One axial slice (333 of 583, counting up from the lowest) of a chest CT acquired at 120 kVp with the STANDARD kernel; the image is 360 mm wide and the slice is 1.25 mm thick.
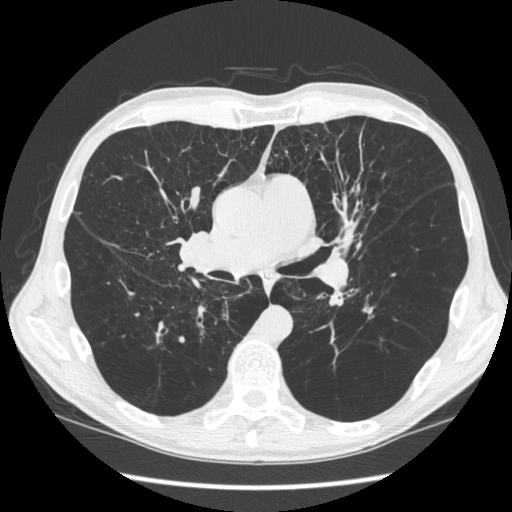
Pulmonary nodule at left=363, top=305, right=373, bottom=318 (box = the one reader's outline on this slice), outlined by two of the four readers, one of them on this slice; longest diameter on this slice 9.6 mm. Ratings across the readers, for the whole nodule: texture 5/5 (solid) from both readers; margin from 1/5 (indistinct) to 4/5 across the two readers; sphericity from 1/5 (linear) to 2/5 across the two readers; calcification absent, both readers agreeing; internal structure soft tissue from both readers; subtlety 5/5, both readers agreeing; malignancy likelihood from 2/5 to 3/5 across the two readers. Scale key (1–5): texture non-solid→solid, margin indistinct→circumscribed, sphericity linear→round, subtlety extremely subtle→obvious, malignancy likelihood highly unlikely→highly suspicious of cancer. Box edges are in pixels from the top-left corner of the image.